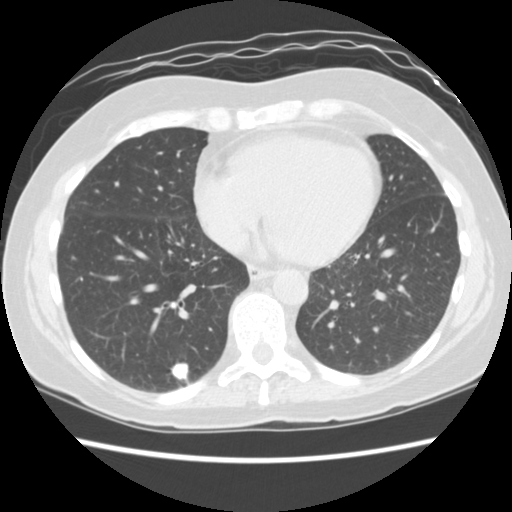
Chest CT, axial plane, 120 kVp, kernel STANDARD. Slice 52/156 from the bottom of the scan; thickness 2.50 mm; image width 330 mm.
Pulmonary nodule at left=170, top=362, right=189, bottom=379 (box = the union of the readers' outlines on this slice), outlined by all four readers; median longest diameter on this slice 11.7 mm (readers' outlines 11.3–13.9 mm). Ratings, median across the readers with their spread, for the whole nodule: texture 5/5 (solid) from all four readers; margin 4.5/5 at the median of four readers, spread 4/5 to 5/5 (circumscribed); median sphericity 3.5/5 (readers ranged 3/5 (ovoid) to 5/5 (round)); calcification: solid calcification (three), absent (one); internal structure soft tissue from all four readers; subtlety 5/5, all four readers agreeing; median malignancy likelihood 1/5 (readers ranged 1–5). Scale key (1–5): texture non-solid→solid, margin indistinct→circumscribed, sphericity linear→round, subtlety extremely subtle→obvious, malignancy likelihood highly unlikely→highly suspicious of cancer. Box edges are in pixels from the top-left corner of the image.